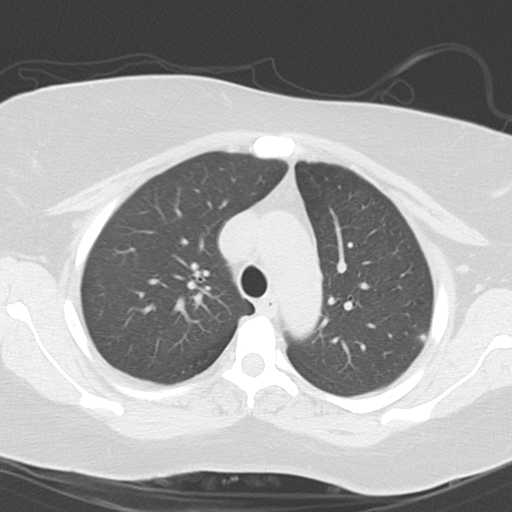
This is axial slice 79 of 101 (slice 1 is the lowest) of a chest CT; the image is 300 mm wide and the slice is 3.00 mm thick. Pulmonary nodule outlined by two of the four readers; box left=419, top=334, right=427, bottom=342 (the union of the readers' outlines on this slice); median longest diameter on this slice 5.2 mm (readers' outlines 4.8–5.5 mm). Median ratings and the readers' spread, for the whole nodule: texture 5/5 (solid) from both readers; margin 5/5 (circumscribed), both readers agreeing; sphericity 4/5 at the median of two readers, spread 3/5 (ovoid) to 5/5 (round); calcification absent from both readers; internal structure soft tissue from both readers; median subtlety 4.5/5 (readers ranged 4–5); median malignancy likelihood 2.5/5 (readers ranged 2–3). Scale key (1–5): texture non-solid→solid, margin indistinct→circumscribed, sphericity linear→round, subtlety extremely subtle→obvious, malignancy likelihood highly unlikely→highly suspicious of cancer. Box edges are in pixels from the top-left corner of the image.
Tube voltage 120 kVp; convolution kernel B45f.